One axial slice (79 of 202, counting up from the lowest) of a chest CT acquired at 120 kVp with the B30f kernel; the image is 290 mm wide and the slice is 2.00 mm thick.
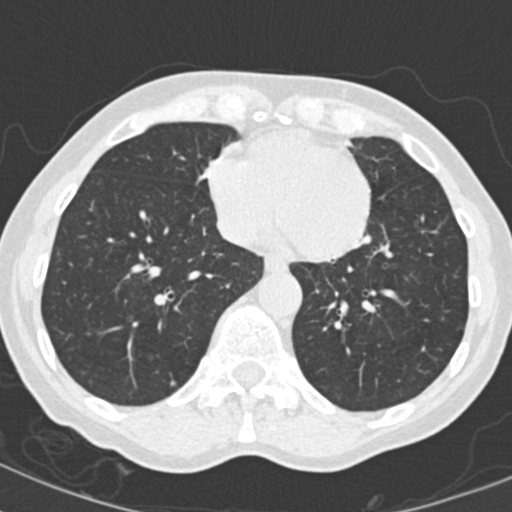
Pulmonary nodule at left=169, top=380, right=178, bottom=387 (box = the union of the readers' outlines on this slice), outlined by all four readers; longest diameter on this slice 4.6 mm on average over the four outlines (3.6–5.7 mm). Ratings, by the readers' most common answer with dissent counted, for the whole nodule: texture 5/5 (solid) by three of four readers; the rest gave 3/5 (part-solid) (one); margin split among the readers: 1/5 (indistinct) (one), 2/5 (one), 4/5 (one), 5/5 (circumscribed) (one); sphericity 5/5 (round) by two of four readers; the rest gave 2/5 (one), 4/5 (one); calcification absent by three of four readers, central calcification (one); internal structure soft tissue from all four readers; most readers (three of four) put subtlety at 4/5, others 3/5 (one); malignancy likelihood 3/5 by two of four readers; the rest gave 1/5 (one), 2/5 (one). Scale key (1–5): texture non-solid→solid, margin indistinct→circumscribed, sphericity linear→round, subtlety extremely subtle→obvious, malignancy likelihood highly unlikely→highly suspicious of cancer. Box edges are in pixels from the top-left corner of the image.